Axial slice 91 of 230 of a chest CT (slice 1 is the lowest), reconstructed with the BONE kernel at 120 kVp; 1.25 mm slice thickness and 310 mm image width.
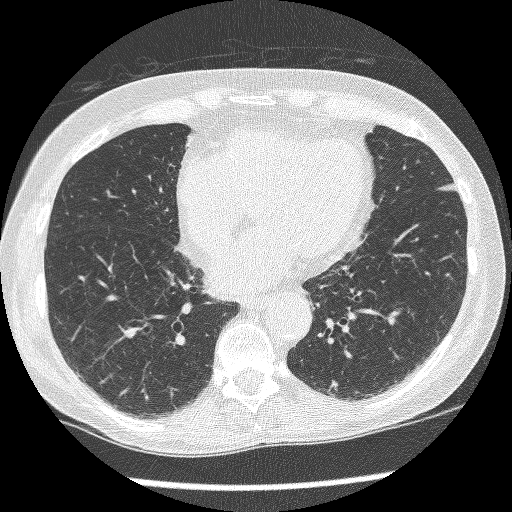
Pulmonary nodule at left=330, top=379, right=339, bottom=388 (box = the union of the readers' outlines on this slice), outlined by all four readers, three of them on this slice; longest diameter on this slice 4.9 mm on average over the three outlines (2.7–6.9 mm). The readers' prevailing ratings and who disagreed, for the whole nodule: most readers (three of four) put texture at 5/5 (solid), others 4/5 (one); margin 4/5 by two of four readers; the rest gave 3/5 (one), 5/5 (circumscribed) (one); most readers (three of four) put sphericity at 4/5, others 5/5 (round) (one); calcification absent from all four readers; internal structure soft tissue, all four readers agreeing; subtlety split among the readers: 1/5 (one), 3/5 (one), 4/5 (one), 5/5 (one); malignancy likelihood 3/5 by three of four readers; the rest gave 4/5 (one). Scale key (1–5): texture non-solid→solid, margin indistinct→circumscribed, sphericity linear→round, subtlety extremely subtle→obvious, malignancy likelihood highly unlikely→highly suspicious of cancer. Box edges are in pixels from the top-left corner of the image.